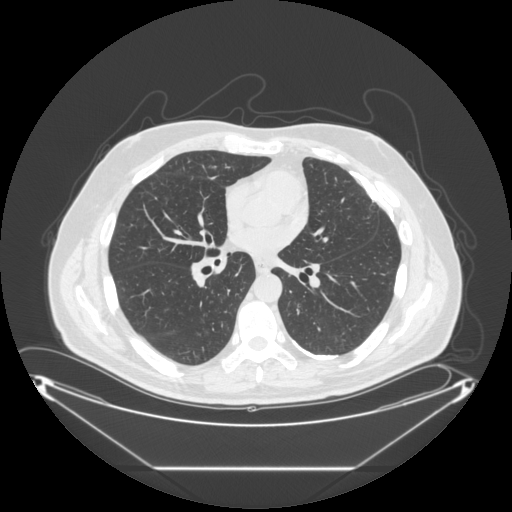
Chest CT, axial plane, 120 kVp, kernel STANDARD. Slice 147/297 from the bottom of the scan; thickness 1.25 mm; image width 486 mm.
No nodule of 3 mm or larger was outlined by any of the four readers on this slice.